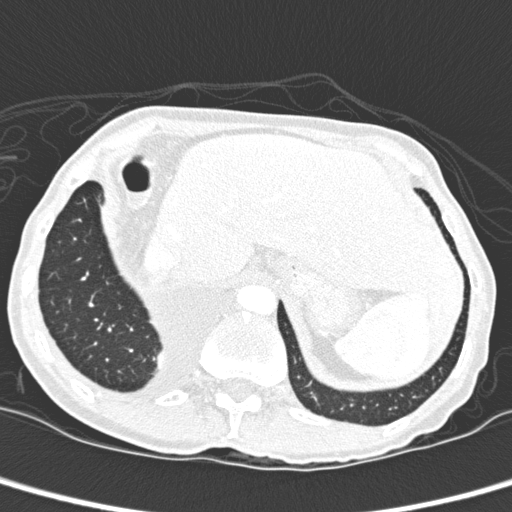
Axial slice 32 of 280 of a chest CT (slice 1 is the lowest), reconstructed with the D kernel at 120 kVp; 1.00 mm slice thickness and 289 mm image width.
Pulmonary nodule, outlined by two of the four readers, one of them on this slice. Box on this slice left=157, top=352, right=163, bottom=368, the one reader's outline on this slice; longest diameter on this slice 9.5 mm. Ratings across the readers, for the whole nodule: texture 5/5 (solid), both readers agreeing; margin 4/5 from both readers; sphericity 3/5 (ovoid), both readers agreeing; calcification absent from both readers; internal structure soft tissue, both readers agreeing; subtlety 5/5 from both readers; malignancy likelihood from 2/5 to 3/5 across the two readers. Scale key (1–5): texture non-solid→solid, margin indistinct→circumscribed, sphericity linear→round, subtlety extremely subtle→obvious, malignancy likelihood highly unlikely→highly suspicious of cancer. Box edges are in pixels from the top-left corner of the image.